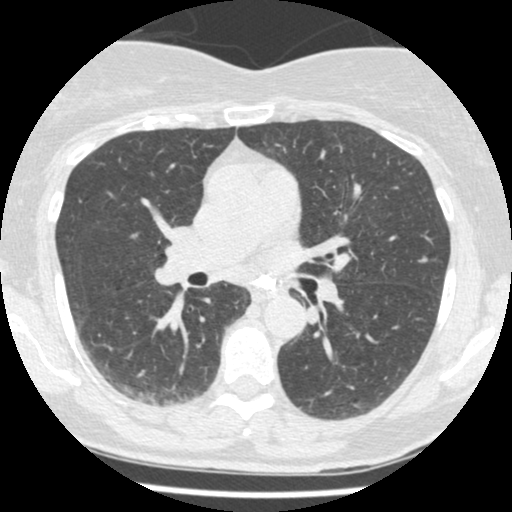
Slice 279/465 of a chest CT, counting up from the lowest; image width 300 mm, slice thickness 1.25 mm. Pulmonary nodule at left=420, top=256, right=427, bottom=263 (box = the union of the readers' outlines on this slice), outlined by all four readers; longest diameter on this slice 4.3 mm on average over the four outlines (3.3–5.0 mm). Ratings, by the readers' most common answer with dissent counted, for the whole nodule: texture 5/5 (solid) from all four readers; margin split among the readers: 4/5 (two), 5/5 (circumscribed) (two); most readers (three of four) put sphericity at 4/5, others 3/5 (ovoid) (one); calcification absent, all four readers agreeing; internal structure soft tissue, all four readers agreeing; subtlety 3/5 by two of four readers; the rest gave 2/5 (one), 4/5 (one); malignancy likelihood 3/5 by three of four readers; the rest gave 2/5 (one). Scale key (1–5): texture non-solid→solid, margin indistinct→circumscribed, sphericity linear→round, subtlety extremely subtle→obvious, malignancy likelihood highly unlikely→highly suspicious of cancer. Box edges are in pixels from the top-left corner of the image.
Acquired at 120 kVp and reconstructed with the STANDARD kernel.